Axial chest CT slice 103 of 268 (counted from the lowest slice); tube voltage 120 kVp, convolution kernel BONE; slices 1.25 mm thick, image width 380 mm.
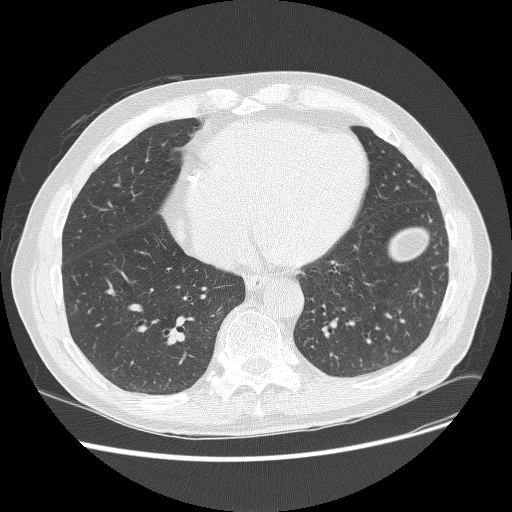
Pulmonary nodule at left=445, top=262, right=448, bottom=267 (box = the union of the readers' outlines on this slice), outlined by three of the four readers, two of them on this slice; longest diameter on this slice 3.9 mm on average over the two outlines (3.7–4.0 mm). The readers' prevailing ratings and who disagreed, for the whole nodule: most readers (two of three) put texture at 5/5 (solid), others 4/5 (one); margin 5/5 (circumscribed) by two of three readers; the rest gave 2/5 (one); sphericity 5/5 (round) by two of three readers; the rest gave 3/5 (ovoid) (one); calcification absent, all three readers agreeing; internal structure soft tissue, all three readers agreeing; subtlety 4/5 by two of three readers; the rest gave 3/5 (one); malignancy likelihood 3/5 by two of three readers; the rest gave 2/5 (one). Scale key (1–5): texture non-solid→solid, margin indistinct→circumscribed, sphericity linear→round, subtlety extremely subtle→obvious, malignancy likelihood highly unlikely→highly suspicious of cancer. Box edges are in pixels from the top-left corner of the image.